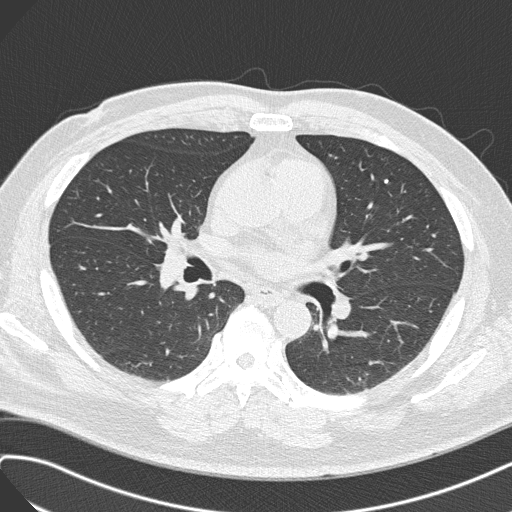
Axial chest CT slice 170 of 308 (counted from the lowest slice); 1.00 mm thick, image width 360 mm. Pulmonary nodule outlined by one of the four readers; box left=384, top=179, right=389, bottom=184 (that reader's outline on this slice); longest diameter on this slice 4.1 mm. Ratings by that reader, for the whole nodule: texture 5/5 (solid); margin 5/5 (circumscribed); sphericity 5/5 (round); calcification solid calcification; internal structure soft tissue; subtlety 3/5; malignancy likelihood 1/5. Scale key (1–5): texture non-solid→solid, margin indistinct→circumscribed, sphericity linear→round, subtlety extremely subtle→obvious, malignancy likelihood highly unlikely→highly suspicious of cancer. Box edges are in pixels from the top-left corner of the image.
Tube voltage 120 kVp; convolution kernel B45f.